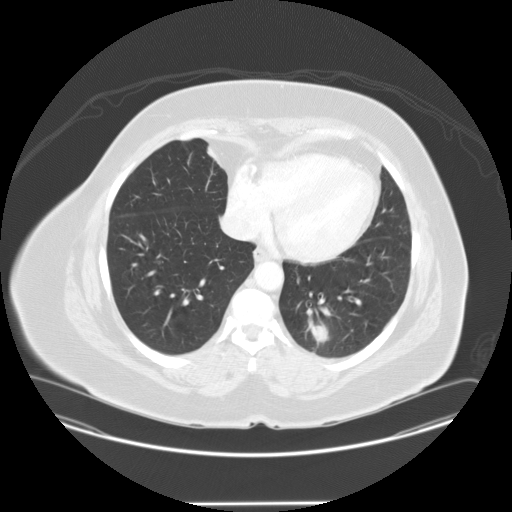
Chest CT, axial plane, 120 kVp, kernel STANDARD. Slice 23/95 from the bottom of the scan; thickness 2.50 mm; image width 440 mm.
Pulmonary nodule outlined by all four readers; box left=311, top=324, right=330, bottom=343 (the union of the readers' outlines on this slice); median longest diameter on this slice 17.3 mm (readers' outlines 16.5–18.8 mm). Median ratings and the readers' spread, for the whole nodule: median texture 5/5 (solid) (readers ranged 4/5 to 5/5 (solid)); median margin 3.5/5 (readers ranged 3/5 to 5/5 (circumscribed)); median sphericity 4.5/5 (readers ranged 3/5 (ovoid) to 5/5 (round)); calcification absent from all four readers; internal structure soft tissue from all four readers; median subtlety 4.5/5 (readers ranged 3–5); median malignancy likelihood 4/5 (readers ranged 2–4). Scale key (1–5): texture non-solid→solid, margin indistinct→circumscribed, sphericity linear→round, subtlety extremely subtle→obvious, malignancy likelihood highly unlikely→highly suspicious of cancer. Box edges are in pixels from the top-left corner of the image.